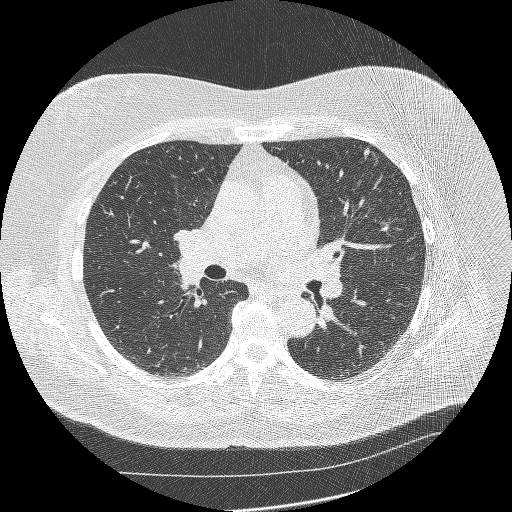
This is axial slice 136 of 231 (slice 1 is the lowest) of a chest CT; the image is 360 mm wide and the slice is 1.25 mm thick. Pulmonary nodule, outlined by all four readers. Box on this slice left=363, top=147, right=371, bottom=158, the union of the readers' outlines on this slice; median longest diameter on this slice 7.6 mm (readers' outlines 5.7–7.9 mm). Ratings, median across the readers with their spread, for the whole nodule: median texture 5/5 (solid) (readers ranged 3/5 (part-solid) to 5/5 (solid)); margin 3/5 at the median of four readers, spread 3/5 to 5/5 (circumscribed); median sphericity 3.5/5 (readers ranged 2/5 to 4/5); calcification absent, all four readers agreeing; internal structure soft tissue from all four readers; subtlety 3/5 at the median of four readers, spread 2–5; malignancy likelihood 3/5 at the median of four readers, spread 3–4. Scale key (1–5): texture non-solid→solid, margin indistinct→circumscribed, sphericity linear→round, subtlety extremely subtle→obvious, malignancy likelihood highly unlikely→highly suspicious of cancer. Box edges are in pixels from the top-left corner of the image.
Tube voltage 120 kVp; convolution kernel BONE.